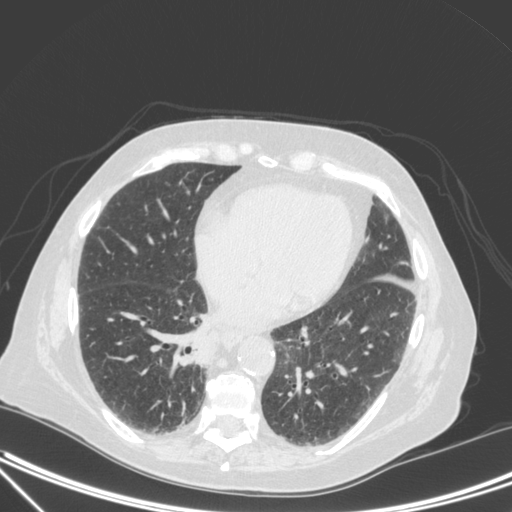
Axial slice 119 of 350 of a chest CT (slice 1 is the lowest), reconstructed with the C kernel at 120 kVp; 1.50 mm slice thickness and 371 mm image width.
Pulmonary nodule at left=193, top=330, right=219, bottom=365 (box = that reader's outline on this slice), outlined by one of the four readers; longest diameter on this slice 28.5 mm. That reader's ratings, for the whole nodule: texture 5/5 (solid); margin 3/5; sphericity 3/5 (ovoid); calcification absent; internal structure soft tissue; subtlety 5/5; malignancy likelihood 4/5. Scale key (1–5): texture non-solid→solid, margin indistinct→circumscribed, sphericity linear→round, subtlety extremely subtle→obvious, malignancy likelihood highly unlikely→highly suspicious of cancer. Box edges are in pixels from the top-left corner of the image.